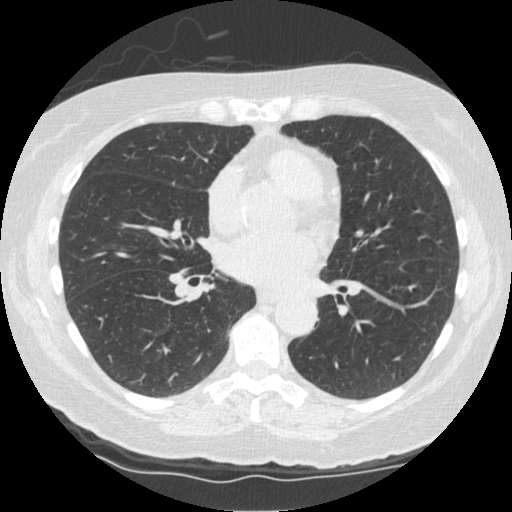
This is axial slice 229 of 519 (slice 1 is the lowest) of a chest CT; the image is 330 mm wide and the slice is 1.25 mm thick. None of the four readers outlined a nodule of 3 mm or more on this slice.
Acquired at 120 kVp and reconstructed with the STANDARD kernel.